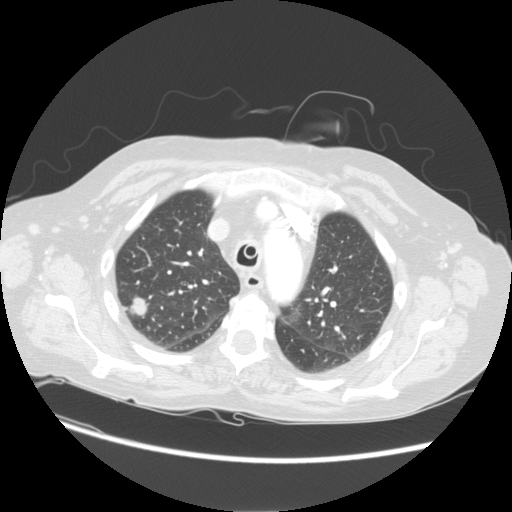
Axial slice 91 of 113 of a chest CT (slice 1 is the lowest), reconstructed with the STANDARD kernel at 120 kVp; 2.50 mm slice thickness and 380 mm image width.
Pulmonary nodule at left=127, top=295, right=149, bottom=319 (box = the union of the readers' outlines on this slice), outlined by all four readers; the four outlines give a longest diameter on this slice between 16.3 and 19.0 mm. Ratings across the readers, for the whole nodule: texture 5/5 (solid), all four readers agreeing; margin from 2/5 to 5/5 (circumscribed) across the four readers; sphericity from 3/5 (ovoid) to 5/5 (round) across the four readers; calcification absent from all four readers; internal structure soft tissue from all four readers; subtlety 5/5 from all four readers; malignancy likelihood from 3/5 to 5/5 across the four readers. Scale key (1–5): texture non-solid→solid, margin indistinct→circumscribed, sphericity linear→round, subtlety extremely subtle→obvious, malignancy likelihood highly unlikely→highly suspicious of cancer. Box edges are in pixels from the top-left corner of the image.